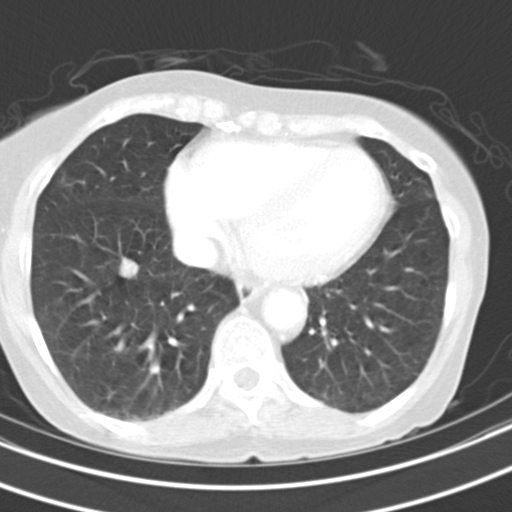
Axial chest CT slice 87 of 129 (counted from the lowest slice); tube voltage 130 kVp, convolution kernel B30s; slices 5.00 mm thick, image width 302 mm.
Pulmonary nodule outlined by all four readers; box left=118, top=256, right=140, bottom=279 (the union of the readers' outlines on this slice); median longest diameter on this slice 14.2 mm (readers' outlines 13.8–15.1 mm). Median ratings and the readers' spread, for the whole nodule: texture 5/5 (solid), all four readers agreeing; margin 5/5 (circumscribed) from all four readers; sphericity 4.5/5 at the median of four readers, spread 4/5 to 5/5 (round); calcification absent, all four readers agreeing; internal structure soft tissue, all four readers agreeing; subtlety 4.5/5 at the median of four readers, spread 3–5; malignancy likelihood 3.5/5 at the median of four readers, spread 2–5. Scale key (1–5): texture non-solid→solid, margin indistinct→circumscribed, sphericity linear→round, subtlety extremely subtle→obvious, malignancy likelihood highly unlikely→highly suspicious of cancer. Box edges are in pixels from the top-left corner of the image.